Chest CT, axial plane, 120 kVp, kernel STANDARD. Slice 168/449 from the bottom of the scan; thickness 1.25 mm; image width 320 mm.
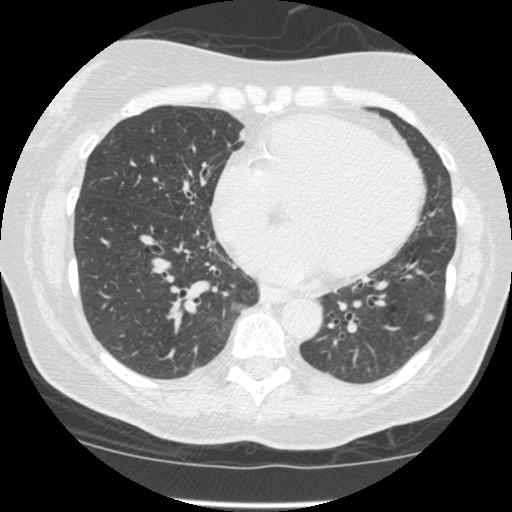
Pulmonary nodule, outlined by all four readers. Box on this slice left=423, top=313, right=434, bottom=321, the union of the readers' outlines on this slice; the four outlines give a longest diameter on this slice between 2.7 and 7.0 mm. Ratings across the readers, for the whole nodule: texture from 1/5 (non-solid) to 5/5 (solid) across the four readers; margin from 3/5 to 5/5 (circumscribed) across the four readers; sphericity from 3/5 (ovoid) to 5/5 (round) across the four readers; calcification absent from all four readers; internal structure soft tissue, all four readers agreeing; subtlety 3–4/5 (the readers disagree); malignancy likelihood 3/5, all four readers agreeing. Scale key (1–5): texture non-solid→solid, margin indistinct→circumscribed, sphericity linear→round, subtlety extremely subtle→obvious, malignancy likelihood highly unlikely→highly suspicious of cancer. Box edges are in pixels from the top-left corner of the image.